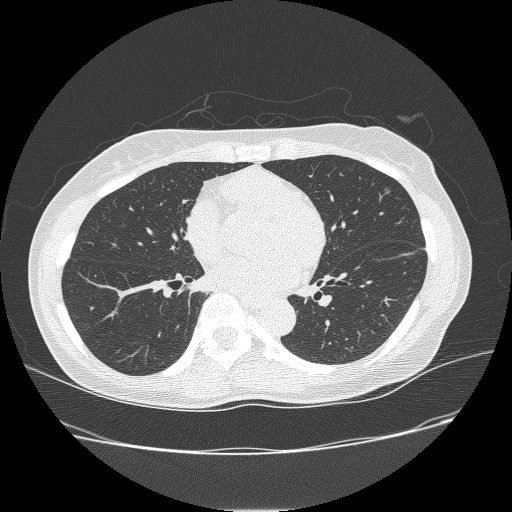
Axial chest CT slice 124 of 238 (counted from the lowest slice); tube voltage 120 kVp, convolution kernel BONE; slices 1.25 mm thick, image width 360 mm.
Pulmonary nodule outlined by all four readers, two of them on this slice; box left=384, top=187, right=391, bottom=194 (the union of the readers' outlines on this slice); longest diameter on this slice 4.8 mm on average over the two outlines (3.5–6.0 mm). The readers' prevailing ratings and who disagreed, for the whole nodule: texture 1/5 (non-solid) by three of four readers; the rest gave 3/5 (part-solid) (one); margin 1/5 (indistinct) by three of four readers; the rest gave 5/5 (circumscribed) (one); sphericity 4/5 by two of four readers; the rest gave 3/5 (ovoid) (one), 5/5 (round) (one); calcification absent, all four readers agreeing; internal structure soft tissue, all four readers agreeing; subtlety 4/5 by two of four readers; the rest gave 2/5 (one), 3/5 (one); malignancy likelihood 4/5 by two of four readers; the rest gave 2/5 (one), 3/5 (one). Scale key (1–5): texture non-solid→solid, margin indistinct→circumscribed, sphericity linear→round, subtlety extremely subtle→obvious, malignancy likelihood highly unlikely→highly suspicious of cancer. Box edges are in pixels from the top-left corner of the image.